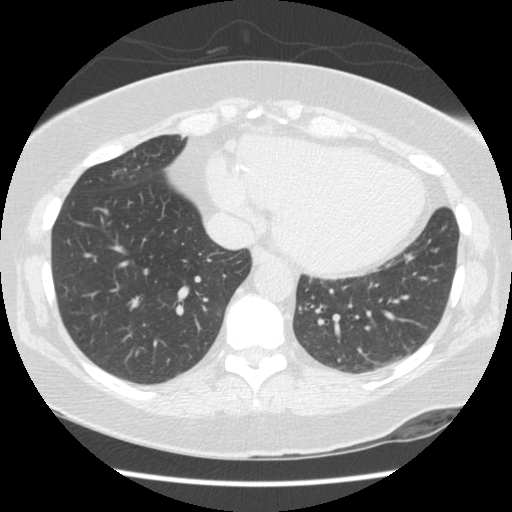
One axial slice (50 of 154, counting up from the lowest) of a chest CT acquired at 120 kVp with the STANDARD kernel; the image is 330 mm wide and the slice is 2.50 mm thick.
Pulmonary nodule, outlined by three of the four readers. Box on this slice left=132, top=152, right=137, bottom=158, the union of the readers' outlines on this slice; median longest diameter on this slice 3.2 mm (readers' outlines 2.0–4.6 mm). Median ratings and the readers' spread, for the whole nodule: texture 5/5 (solid), all three readers agreeing; margin 5/5 (circumscribed) at the median of three readers, spread 4/5 to 5/5 (circumscribed); median sphericity 4/5 (readers ranged 4/5 to 5/5 (round)); calcification absent from all three readers; internal structure soft tissue, all three readers agreeing; median subtlety 3/5 (readers ranged 2–4); median malignancy likelihood 2/5 (readers ranged 1–3). Scale key (1–5): texture non-solid→solid, margin indistinct→circumscribed, sphericity linear→round, subtlety extremely subtle→obvious, malignancy likelihood highly unlikely→highly suspicious of cancer. Box edges are in pixels from the top-left corner of the image.